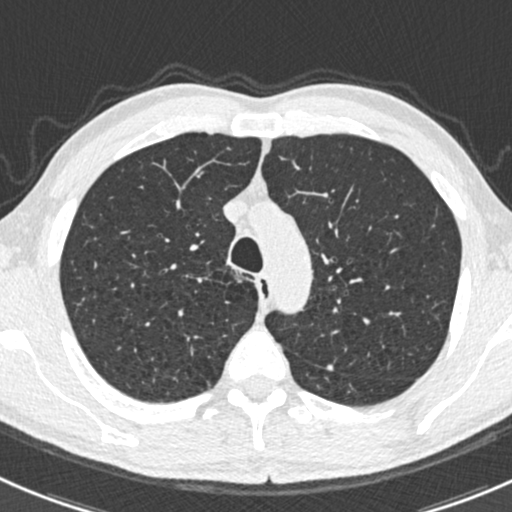
Axial slice 426 of 538 of a chest CT (slice 1 is the lowest), reconstructed with the B30f kernel at 120 kVp; 0.75 mm slice thickness and 310 mm image width.
Pulmonary nodule at left=325, top=363, right=335, bottom=372 (box = the union of the readers' outlines on this slice), outlined by all four readers; the four outlines give a longest diameter on this slice between 3.0 and 6.3 mm. The readers' ratings, as ranges where they differ, for the whole nodule: texture 5/5 (solid), all four readers agreeing; margin from 4/5 to 5/5 (circumscribed) across the four readers; sphericity from 4/5 to 5/5 (round) across the four readers; calcification: solid calcification (three), absent (one); internal structure soft tissue from all four readers; subtlety rated between 2 and 5 out of 5 by the four readers; malignancy likelihood 1/5, all four readers agreeing. Scale key (1–5): texture non-solid→solid, margin indistinct→circumscribed, sphericity linear→round, subtlety extremely subtle→obvious, malignancy likelihood highly unlikely→highly suspicious of cancer. Box edges are in pixels from the top-left corner of the image.